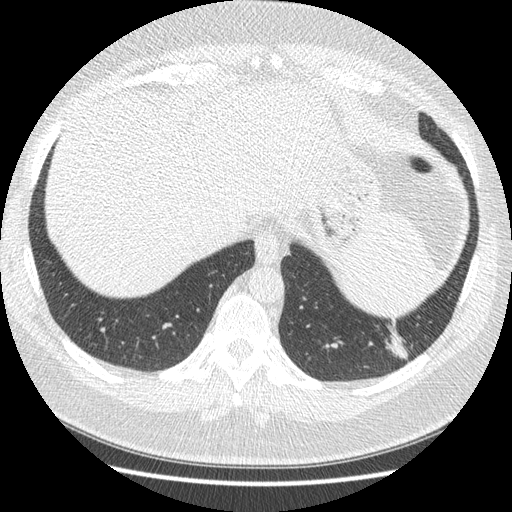
Axial chest CT slice 61 of 421 (counted from the lowest slice); tube voltage 120 kVp, convolution kernel STANDARD; slices 1.25 mm thick, image width 360 mm.
Pulmonary nodule, outlined four times (the source holds four more outlines, not used). Box on this slice left=384, top=318, right=408, bottom=361, the union of the readers' outlines on this slice; median longest diameter on this slice 30.2 mm (readers' outlines 30.0–31.1 mm). Median ratings and the readers' spread, for the whole nodule: texture 5/5 (solid) at the median of four readers, spread 4/5 to 5/5 (solid); median margin 4/5 (readers ranged 3/5 to 4/5); median sphericity 2.5/5 (readers ranged 2/5 to 4/5); calcification absent, all four readers agreeing; internal structure soft tissue from all four readers; subtlety 5/5 at the median of four readers, spread 4–5; median malignancy likelihood 3.5/5 (readers ranged 2–5). Scale key (1–5): texture non-solid→solid, margin indistinct→circumscribed, sphericity linear→round, subtlety extremely subtle→obvious, malignancy likelihood highly unlikely→highly suspicious of cancer. Box edges are in pixels from the top-left corner of the image.